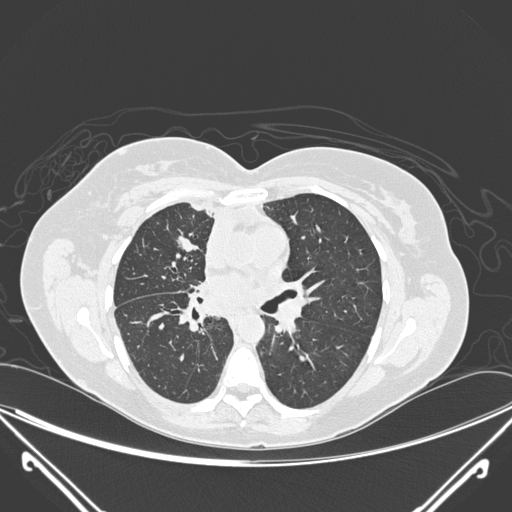
One axial slice (155 of 275, counting up from the lowest) of a chest CT acquired at 120 kVp with the D kernel; the image is 400 mm wide and the slice is 1.00 mm thick.
Pulmonary nodule outlined by all four readers; box left=177, top=235, right=199, bottom=252 (the union of the readers' outlines on this slice); the four outlines give a longest diameter on this slice between 15.2 and 19.3 mm. The readers' ratings, as ranges where they differ, for the whole nodule: texture 5/5 (solid) from all four readers; margin from 3/5 to 5/5 (circumscribed) across the four readers; sphericity from 2/5 to 5/5 (round) across the four readers; calcification: absent (three), central calcification (one); internal structure soft tissue, all four readers agreeing; subtlety 5/5 from all four readers; malignancy likelihood 1–5/5 (the readers disagree). Scale key (1–5): texture non-solid→solid, margin indistinct→circumscribed, sphericity linear→round, subtlety extremely subtle→obvious, malignancy likelihood highly unlikely→highly suspicious of cancer. Box edges are in pixels from the top-left corner of the image.